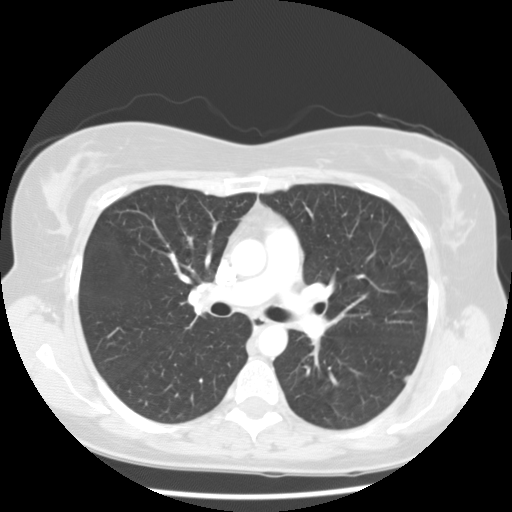
One axial slice (89 of 133, counting up from the lowest) of a chest CT acquired at 120 kVp with the STANDARD kernel; the image is 340 mm wide and the slice is 2.50 mm thick.
Pulmonary nodule at left=403, top=374, right=410, bottom=381 (box = that reader's outline on this slice), outlined by one of the four readers; longest diameter on this slice 6.1 mm. Ratings by that reader, for the whole nodule: texture 5/5 (solid); margin 5/5 (circumscribed); sphericity 3/5 (ovoid); calcification absent; internal structure soft tissue; subtlety 3/5; malignancy likelihood 2/5. Scale key (1–5): texture non-solid→solid, margin indistinct→circumscribed, sphericity linear→round, subtlety extremely subtle→obvious, malignancy likelihood highly unlikely→highly suspicious of cancer. Box edges are in pixels from the top-left corner of the image.